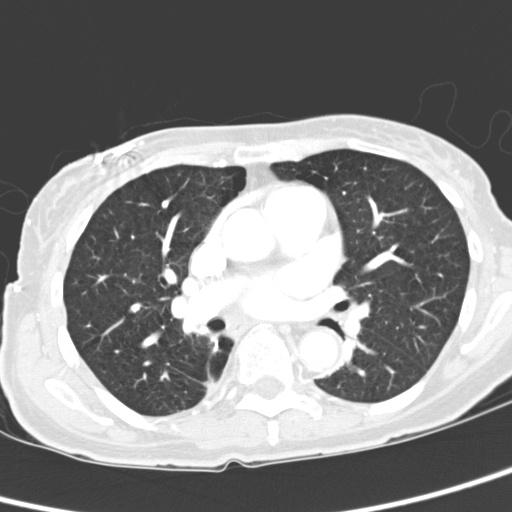
Axial chest CT slice 180 of 321 (counted from the lowest slice); 2.00 mm thick, image width 285 mm. No nodule 3 mm or larger was outlined here by any reader.
Acquired at 120 kVp and reconstructed with the D kernel.